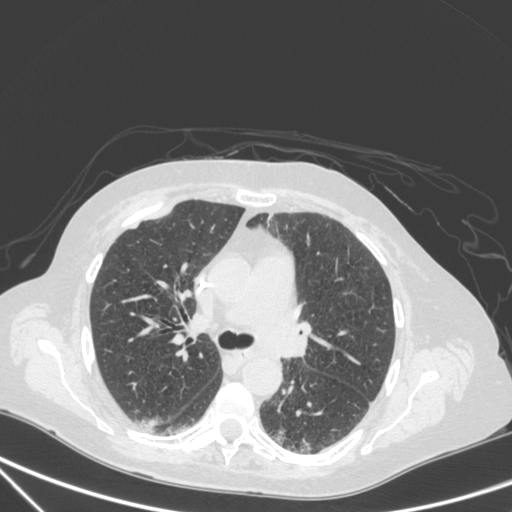
One axial slice (209 of 350, counting up from the lowest) of a chest CT acquired at 120 kVp with the C kernel; the image is 371 mm wide and the slice is 1.50 mm thick.
Pulmonary nodule, outlined by one of the four readers. Box on this slice left=157, top=210, right=171, bottom=218, that reader's outline on this slice; longest diameter on this slice 11.7 mm. That reader's ratings, for the whole nodule: texture 5/5 (solid); margin 4/5; sphericity 2/5; calcification absent; internal structure soft tissue; subtlety 5/5; malignancy likelihood 4/5. Scale key (1–5): texture non-solid→solid, margin indistinct→circumscribed, sphericity linear→round, subtlety extremely subtle→obvious, malignancy likelihood highly unlikely→highly suspicious of cancer. Box edges are in pixels from the top-left corner of the image.